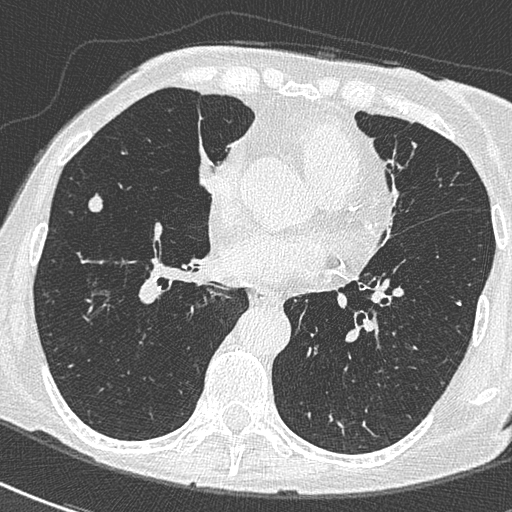
One axial slice (284 of 588, counting up from the lowest) of a chest CT acquired at 120 kVp with the B50f kernel; the image is 263 mm wide and the slice is 0.60 mm thick.
Pulmonary nodule at left=87, top=192, right=105, bottom=213 (box = the union of the readers' outlines on this slice), outlined by all four readers; longest diameter on this slice 10.0 mm on average over the four outlines (9.4–11.1 mm). Ratings, by the readers' most common answer with dissent counted, for the whole nodule: texture 5/5 (solid), all four readers agreeing; most readers (three of four) put margin at 5/5 (circumscribed), others 4/5 (one); sphericity 3/5 (ovoid) by two of four readers; the rest gave 4/5 (one), 5/5 (round) (one); calcification absent from all four readers; internal structure soft tissue, all four readers agreeing; subtlety 5/5 by three of four readers; the rest gave 4/5 (one); malignancy likelihood 3/5 by three of four readers; the rest gave 2/5 (one). Scale key (1–5): texture non-solid→solid, margin indistinct→circumscribed, sphericity linear→round, subtlety extremely subtle→obvious, malignancy likelihood highly unlikely→highly suspicious of cancer. Box edges are in pixels from the top-left corner of the image.